Axial chest CT slice 144 of 426 (counted from the lowest slice); tube voltage 120 kVp, convolution kernel STANDARD; slices 1.25 mm thick, image width 380 mm.
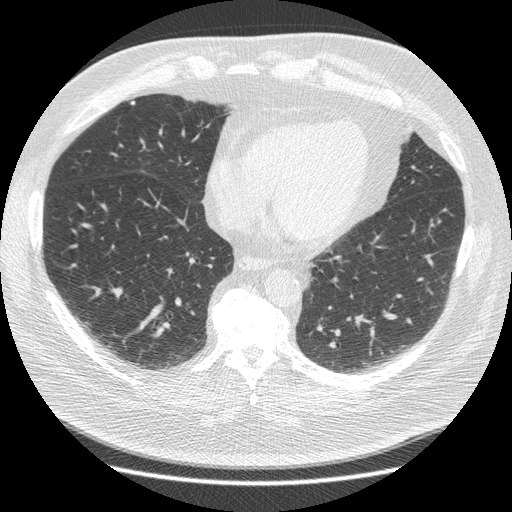
Pulmonary nodule outlined by three of the four readers; box left=129, top=100, right=136, bottom=106 (the union of the readers' outlines on this slice); longest diameter on this slice 4.8 mm on average over the three outlines (4.0–5.7 mm). Ratings, by the readers' most common answer with dissent counted, for the whole nodule: texture 5/5 (solid) from all three readers; margin 5/5 (circumscribed) from all three readers; sphericity 3/5 (ovoid) by two of three readers; the rest gave 5/5 (round) (one); calcification solid calcification by two of three readers, absent (one); internal structure soft tissue, all three readers agreeing; subtlety 4/5 by two of three readers; the rest gave 5/5 (one); malignancy likelihood 1/5 by two of three readers; the rest gave 3/5 (one). Scale key (1–5): texture non-solid→solid, margin indistinct→circumscribed, sphericity linear→round, subtlety extremely subtle→obvious, malignancy likelihood highly unlikely→highly suspicious of cancer. Box edges are in pixels from the top-left corner of the image.